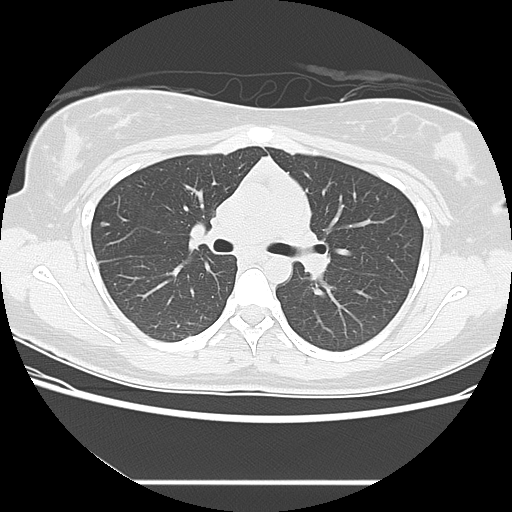
Axial chest CT slice 74 of 109 (counted from the lowest slice); tube voltage 120 kVp, convolution kernel LUNG; slices 2.50 mm thick, image width 340 mm.
Pulmonary nodule, outlined by all four readers. Box on this slice left=100, top=221, right=105, bottom=227, the union of the readers' outlines on this slice; longest diameter on this slice 3.8–4.3 mm across the four outlines. Ratings across the readers, for the whole nodule: texture 5/5 (solid), all four readers agreeing; margin from 4/5 to 5/5 (circumscribed) across the four readers; sphericity from 4/5 to 5/5 (round) across the four readers; calcification absent, all four readers agreeing; internal structure soft tissue from all four readers; subtlety rated between 3 and 5 out of 5 by the four readers; malignancy likelihood from 2/5 to 3/5 across the four readers. Scale key (1–5): texture non-solid→solid, margin indistinct→circumscribed, sphericity linear→round, subtlety extremely subtle→obvious, malignancy likelihood highly unlikely→highly suspicious of cancer. Box edges are in pixels from the top-left corner of the image.